Axial chest CT slice 252 of 305 (counted from the lowest slice); tube voltage 120 kVp, convolution kernel STANDARD; slices 1.25 mm thick, image width 375 mm.
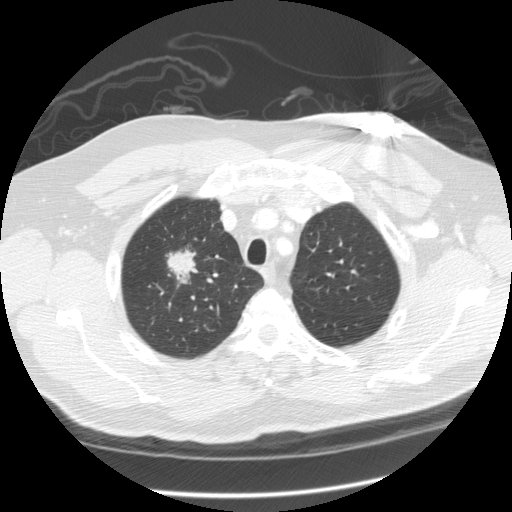
Pulmonary nodule outlined by three of the four readers; box left=166, top=246, right=199, bottom=289 (the union of the readers' outlines on this slice); median longest diameter on this slice 27.8 mm (readers' outlines 25.3–32.5 mm). Median ratings and the readers' spread, for the whole nodule: median texture 4/5 (readers ranged 3/5 (part-solid) to 5/5 (solid)); margin 3/5 at the median of three readers, spread 1/5 (indistinct) to 4/5; sphericity 3/5 (ovoid) at the median of three readers, spread 2/5 to 3/5 (ovoid); calcification absent, all three readers agreeing; internal structure soft tissue from all three readers; subtlety 5/5 from all three readers; malignancy likelihood 5/5 from all three readers. Scale key (1–5): texture non-solid→solid, margin indistinct→circumscribed, sphericity linear→round, subtlety extremely subtle→obvious, malignancy likelihood highly unlikely→highly suspicious of cancer. Box edges are in pixels from the top-left corner of the image.